Axial slice 252 of 369 of a chest CT (slice 1 is the lowest), reconstructed with the STANDARD kernel at 120 kVp; 1.25 mm slice thickness and 360 mm image width.
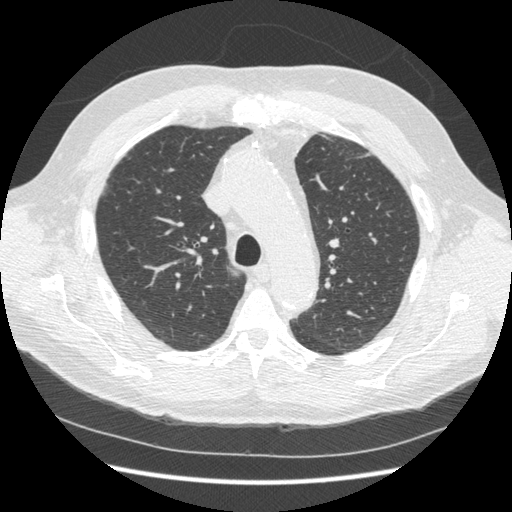
Pulmonary nodule outlined by one of the four readers; box left=103, top=184, right=109, bottom=196 (that reader's outline on this slice); longest diameter on this slice 9.1 mm. That reader's ratings, for the whole nodule: texture 1/5 (non-solid); margin 1/5 (indistinct); sphericity 3/5 (ovoid); calcification absent; internal structure soft tissue; subtlety 3/5; malignancy likelihood 3/5. Scale key (1–5): texture non-solid→solid, margin indistinct→circumscribed, sphericity linear→round, subtlety extremely subtle→obvious, malignancy likelihood highly unlikely→highly suspicious of cancer. Box edges are in pixels from the top-left corner of the image.